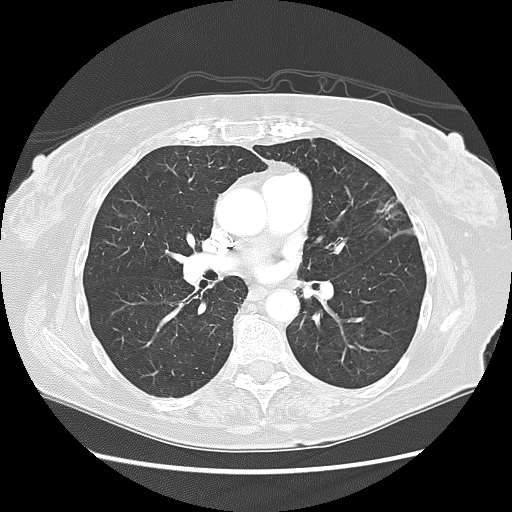
One axial slice (60 of 125, counting up from the lowest) of a chest CT acquired at 120 kVp with the LUNG kernel; the image is 360 mm wide and the slice is 2.50 mm thick.
Pulmonary nodule outlined by all four readers, one of them on this slice; box left=391, top=207, right=400, bottom=219 (the one reader's outline on this slice); longest diameter on this slice 8.6 mm. Median ratings and the readers' spread, for the whole nodule: texture 5/5 (solid) at the median of four readers, spread 3/5 (part-solid) to 5/5 (solid); median margin 2/5 (readers ranged 1/5 (indistinct) to 3/5); median sphericity 3.5/5 (readers ranged 2/5 to 4/5); calcification absent from all four readers; internal structure soft tissue, all four readers agreeing; subtlety 5/5, all four readers agreeing; median malignancy likelihood 5/5 (readers ranged 3–5). Scale key (1–5): texture non-solid→solid, margin indistinct→circumscribed, sphericity linear→round, subtlety extremely subtle→obvious, malignancy likelihood highly unlikely→highly suspicious of cancer. Box edges are in pixels from the top-left corner of the image.